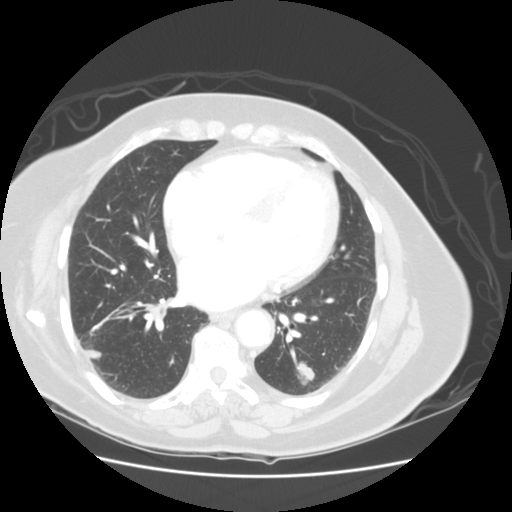
Slice 46/114 of a chest CT, counting up from the lowest; image width 360 mm, slice thickness 2.50 mm. Pulmonary nodule, outlined by three of the four readers. Box on this slice left=295, top=361, right=316, bottom=385, the union of the readers' outlines on this slice; longest diameter on this slice 17.3 mm on average over the three outlines (17.1–17.5 mm). Ratings, by the readers' most common answer with dissent counted, for the whole nodule: texture 5/5 (solid) from all three readers; most readers (two of three) put margin at 4/5, others 5/5 (circumscribed) (one); sphericity 3/5 (ovoid) from all three readers; calcification absent from all three readers; internal structure soft tissue from all three readers; subtlety 5/5 from all three readers; malignancy likelihood 5/5 by two of three readers; the rest gave 2/5 (one). Scale key (1–5): texture non-solid→solid, margin indistinct→circumscribed, sphericity linear→round, subtlety extremely subtle→obvious, malignancy likelihood highly unlikely→highly suspicious of cancer. Box edges are in pixels from the top-left corner of the image.
Tube voltage 120 kVp; convolution kernel STANDARD.